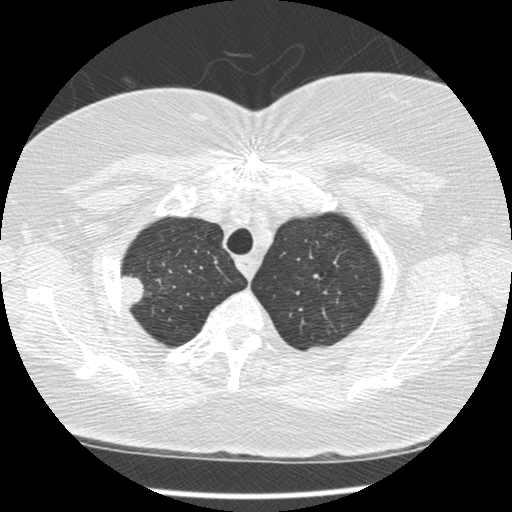
Chest CT, axial plane, 120 kVp, kernel STANDARD. Slice 314/375 from the bottom of the scan; thickness 1.25 mm; image width 320 mm.
Pulmonary nodule outlined by all four readers; box left=119, top=275, right=144, bottom=310 (the union of the readers' outlines on this slice); longest diameter on this slice 20.4 mm on average over the four outlines (17.4–22.6 mm). Ratings, by the readers' most common answer with dissent counted, for the whole nodule: most readers (three of four) put texture at 5/5 (solid), others 4/5 (one); margin 4/5 by two of four readers; the rest gave 3/5 (one), 5/5 (circumscribed) (one); sphericity split among the readers: 2/5 (one), 3/5 (ovoid) (one), 4/5 (one), 5/5 (round) (one); calcification absent from all four readers; internal structure soft tissue from all four readers; subtlety 5/5 from all four readers; malignancy likelihood 5/5 by three of four readers; the rest gave 3/5 (one). Scale key (1–5): texture non-solid→solid, margin indistinct→circumscribed, sphericity linear→round, subtlety extremely subtle→obvious, malignancy likelihood highly unlikely→highly suspicious of cancer. Box edges are in pixels from the top-left corner of the image.